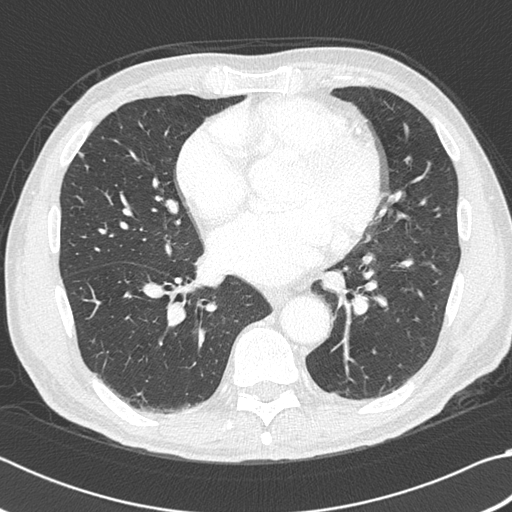
Axial slice 187 of 383 of a chest CT (slice 1 is the lowest), reconstructed with the B45f kernel at 120 kVp; 1.00 mm slice thickness and 340 mm image width.
Pulmonary nodule at left=78, top=152, right=84, bottom=158 (box = the union of the readers' outlines on this slice), outlined by three of the four readers; median longest diameter on this slice 3.3 mm (readers' outlines 3.0–5.2 mm). Median ratings and the readers' spread, for the whole nodule: texture 5/5 (solid), all three readers agreeing; median margin 5/5 (circumscribed) (readers ranged 4/5 to 5/5 (circumscribed)); sphericity 4/5 at the median of three readers, spread 3/5 (ovoid) to 4/5; calcification absent from all three readers; internal structure soft tissue from all three readers; subtlety 4/5 at the median of three readers, spread 2–4; malignancy likelihood 2/5 at the median of three readers, spread 1–3. Scale key (1–5): texture non-solid→solid, margin indistinct→circumscribed, sphericity linear→round, subtlety extremely subtle→obvious, malignancy likelihood highly unlikely→highly suspicious of cancer. Box edges are in pixels from the top-left corner of the image.